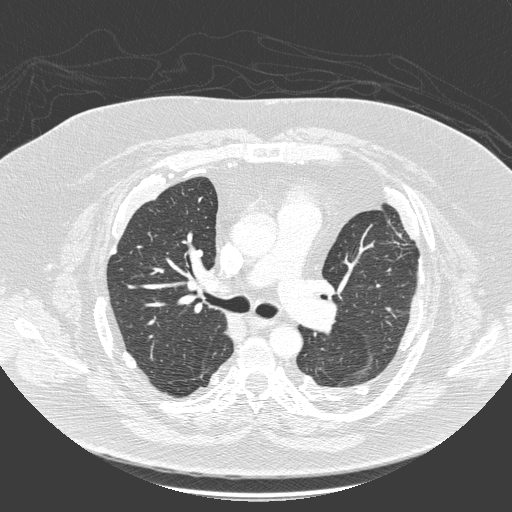
Axial slice 153 of 280 of a chest CT (slice 1 is the lowest), reconstructed with the D kernel at 140 kVp; 1.00 mm slice thickness and 410 mm image width.
The readers outlined no nodule of 3 mm or more on this slice.